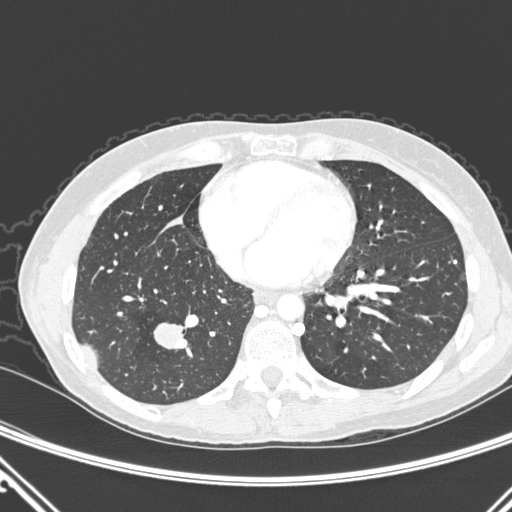
One axial slice (103 of 290, counting up from the lowest) of a chest CT acquired at 120 kVp with the D kernel; the image is 339 mm wide and the slice is 1.00 mm thick.
Pulmonary nodule, outlined by all four readers. Box on this slice left=154, top=322, right=185, bottom=350, the union of the readers' outlines on this slice; longest diameter on this slice 20.1 mm on average over the four outlines (19.3–21.7 mm). Ratings, by the readers' most common answer with dissent counted, for the whole nodule: texture 5/5 (solid) from all four readers; margin split among the readers: 4/5 (two), 5/5 (circumscribed) (two); sphericity 4/5 by two of four readers; the rest gave 2/5 (one), 5/5 (round) (one); calcification absent, all four readers agreeing; internal structure soft tissue from all four readers; subtlety 5/5 from all four readers; malignancy likelihood 5/5 by two of four readers; the rest gave 3/5 (one), 4/5 (one). Scale key (1–5): texture non-solid→solid, margin indistinct→circumscribed, sphericity linear→round, subtlety extremely subtle→obvious, malignancy likelihood highly unlikely→highly suspicious of cancer. Box edges are in pixels from the top-left corner of the image.